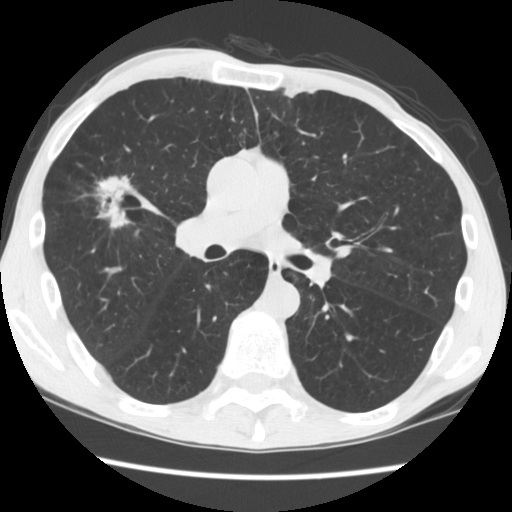
Chest CT, axial plane, 120 kVp, kernel STANDARD. Slice 98/181 from the bottom of the scan; thickness 2.50 mm; image width 330 mm.
Pulmonary nodule, outlined by all four readers. Box on this slice left=89, top=174, right=137, bottom=233, the union of the readers' outlines on this slice; the four outlines give a longest diameter on this slice between 34.6 and 40.0 mm. The readers' ratings, as ranges where they differ, for the whole nodule: texture from 4/5 to 5/5 (solid) across the four readers; margin from 2/5 to 4/5 across the four readers; sphericity from 2/5 to 5/5 (round) across the four readers; calcification absent, all four readers agreeing; internal structure soft tissue from all four readers; subtlety 5/5, all four readers agreeing; malignancy likelihood 5/5, all four readers agreeing. Scale key (1–5): texture non-solid→solid, margin indistinct→circumscribed, sphericity linear→round, subtlety extremely subtle→obvious, malignancy likelihood highly unlikely→highly suspicious of cancer. Box edges are in pixels from the top-left corner of the image.